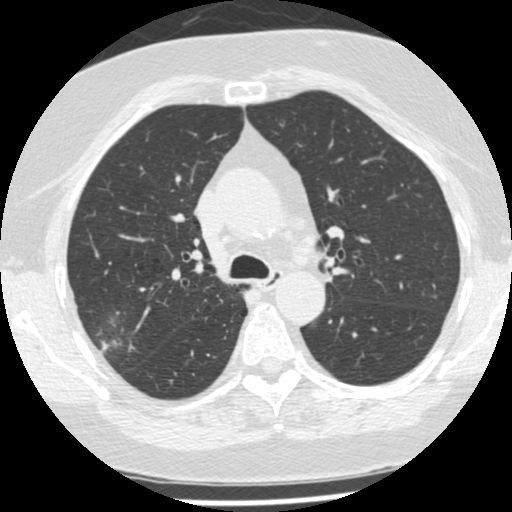
Axial slice 335 of 487 of a chest CT (slice 1 is the lowest), reconstructed with the STANDARD kernel at 120 kVp; 1.25 mm slice thickness and 300 mm image width.
Pulmonary nodule outlined by two of the four readers, one of them on this slice; box left=94, top=333, right=126, bottom=361 (the one reader's outline on this slice); longest diameter on this slice 18.9 mm. The readers' prevailing ratings and who disagreed, for the whole nodule: texture 3/5 (part-solid), both readers agreeing; margin split among the readers: 1/5 (indistinct) (one), 2/5 (one); sphericity 4/5, both readers agreeing; calcification absent, both readers agreeing; internal structure soft tissue from both readers; subtlety 4/5 from both readers; malignancy likelihood split among the readers: 3/5 (one), 4/5 (one). Scale key (1–5): texture non-solid→solid, margin indistinct→circumscribed, sphericity linear→round, subtlety extremely subtle→obvious, malignancy likelihood highly unlikely→highly suspicious of cancer. Box edges are in pixels from the top-left corner of the image.